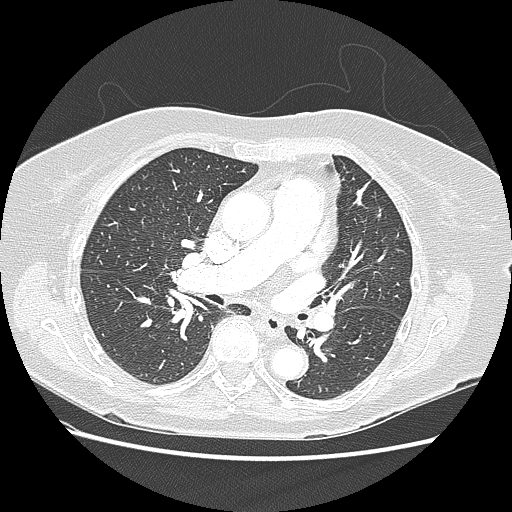
One axial slice (104 of 197, counting up from the lowest) of a chest CT acquired at 120 kVp with the LUNG kernel; the image is 360 mm wide and the slice is 1.25 mm thick.
No nodule of 3 mm or larger was outlined by any of the four readers on this slice.